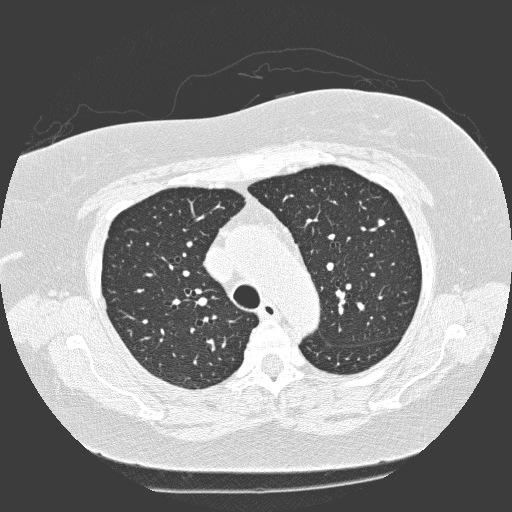
Chest CT, axial plane, 120 kVp, kernel D. Slice 230/300 from the bottom of the scan; thickness 1.00 mm; image width 335 mm.
Pulmonary nodule outlined by all four readers; box left=378, top=219, right=385, bottom=226 (the union of the readers' outlines on this slice); longest diameter on this slice 5.1 mm on average over the four outlines (4.4–5.6 mm). The readers' prevailing ratings and who disagreed, for the whole nodule: texture 5/5 (solid) from all four readers; most readers (three of four) put margin at 5/5 (circumscribed), others 4/5 (one); sphericity split among the readers: 4/5 (two), 5/5 (round) (two); calcification absent by three of four readers, solid calcification (one); internal structure soft tissue from all four readers; subtlety 5/5 by two of four readers; the rest gave 2/5 (one), 3/5 (one); malignancy likelihood split among the readers: 1/5 (two), 3/5 (two). Scale key (1–5): texture non-solid→solid, margin indistinct→circumscribed, sphericity linear→round, subtlety extremely subtle→obvious, malignancy likelihood highly unlikely→highly suspicious of cancer. Box edges are in pixels from the top-left corner of the image.